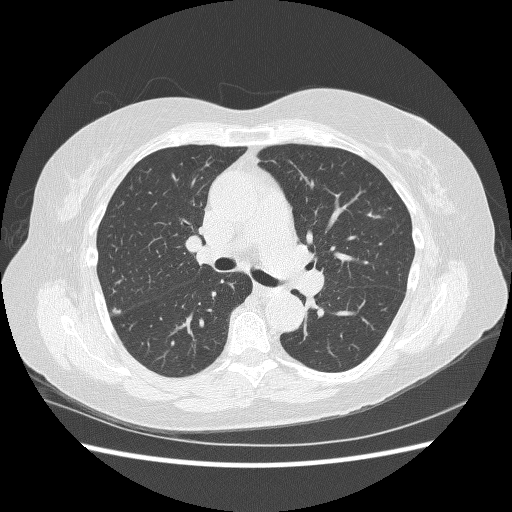
Chest CT, axial plane, 120 kVp, kernel BONE. Slice 153/240 from the bottom of the scan; thickness 1.25 mm; image width 360 mm.
Pulmonary nodule outlined by one of the four readers; box left=111, top=308, right=121, bottom=313 (that reader's outline on this slice); longest diameter on this slice 7.6 mm. That reader's ratings, for the whole nodule: texture 5/5 (solid); margin 5/5 (circumscribed); sphericity 3/5 (ovoid); calcification absent; internal structure soft tissue; subtlety 4/5; malignancy likelihood 2/5. Scale key (1–5): texture non-solid→solid, margin indistinct→circumscribed, sphericity linear→round, subtlety extremely subtle→obvious, malignancy likelihood highly unlikely→highly suspicious of cancer. Box edges are in pixels from the top-left corner of the image.